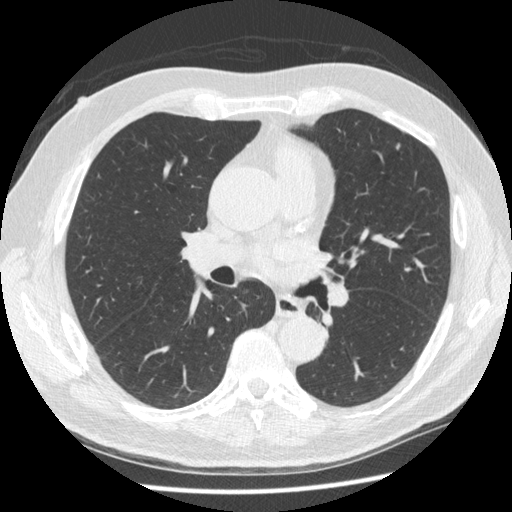
Axial chest CT slice 292 of 519 (counted from the lowest slice); 1.25 mm thick, image width 360 mm. Pulmonary nodule, outlined by all four readers. Box on this slice left=396, top=143, right=400, bottom=150, the union of the readers' outlines on this slice; the four outlines give a longest diameter on this slice between 4.5 and 5.4 mm. Ratings across the readers, for the whole nodule: texture 5/5 (solid) from all four readers; margin from 4/5 to 5/5 (circumscribed) across the four readers; sphericity from 2/5 to 5/5 (round) across the four readers; calcification: absent (three), solid calcification (one); internal structure soft tissue, all four readers agreeing; subtlety from 2/5 to 4/5 across the four readers; malignancy likelihood rated between 1 and 4 out of 5 by the four readers. Scale key (1–5): texture non-solid→solid, margin indistinct→circumscribed, sphericity linear→round, subtlety extremely subtle→obvious, malignancy likelihood highly unlikely→highly suspicious of cancer. Box edges are in pixels from the top-left corner of the image.
Acquired at 120 kVp and reconstructed with the STANDARD kernel.